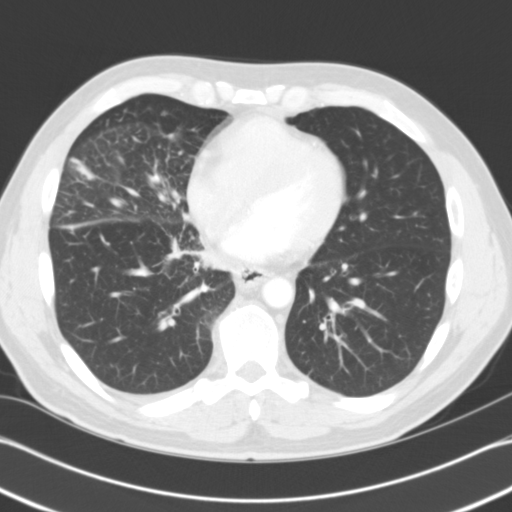
Axial chest CT slice 54 of 121 (counted from the lowest slice); tube voltage 120 kVp, convolution kernel B31f; slices 3.00 mm thick, image width 345 mm.
Pulmonary nodule outlined by one of the four readers; box left=70, top=158, right=96, bottom=180 (that reader's outline on this slice); longest diameter on this slice 21.3 mm. Ratings by that reader, for the whole nodule: texture 4/5; margin 3/5; sphericity 2/5; calcification absent; internal structure soft tissue; subtlety 5/5; malignancy likelihood 2/5. Scale key (1–5): texture non-solid→solid, margin indistinct→circumscribed, sphericity linear→round, subtlety extremely subtle→obvious, malignancy likelihood highly unlikely→highly suspicious of cancer. Box edges are in pixels from the top-left corner of the image.